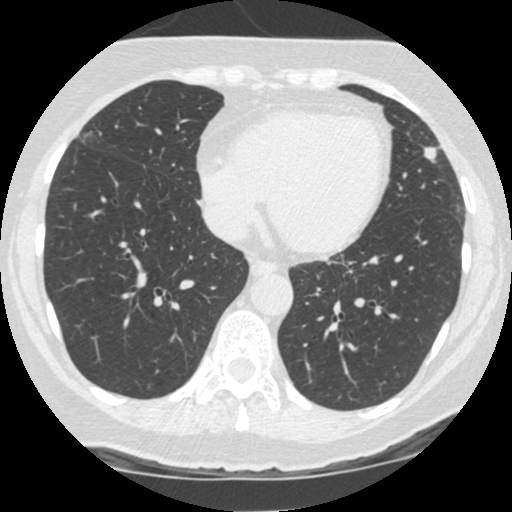
Axial slice 159 of 481 of a chest CT (slice 1 is the lowest), reconstructed with the STANDARD kernel at 120 kVp; 1.25 mm slice thickness and 300 mm image width.
Pulmonary nodule, outlined by all four readers. Box on this slice left=423, top=146, right=437, bottom=161, the union of the readers' outlines on this slice; longest diameter on this slice 9.3–10.4 mm across the four outlines. The readers' ratings, as ranges where they differ, for the whole nodule: texture 5/5 (solid) from all four readers; margin from 4/5 to 5/5 (circumscribed) across the four readers; sphericity from 4/5 to 5/5 (round) across the four readers; calcification absent, all four readers agreeing; internal structure soft tissue from all four readers; subtlety from 4/5 to 5/5 across the four readers; malignancy likelihood 2–5/5 (the readers disagree). Scale key (1–5): texture non-solid→solid, margin indistinct→circumscribed, sphericity linear→round, subtlety extremely subtle→obvious, malignancy likelihood highly unlikely→highly suspicious of cancer. Box edges are in pixels from the top-left corner of the image.